Axial chest CT slice 196 of 241 (counted from the lowest slice); tube voltage 120 kVp, convolution kernel BONE; slices 1.25 mm thick, image width 360 mm.
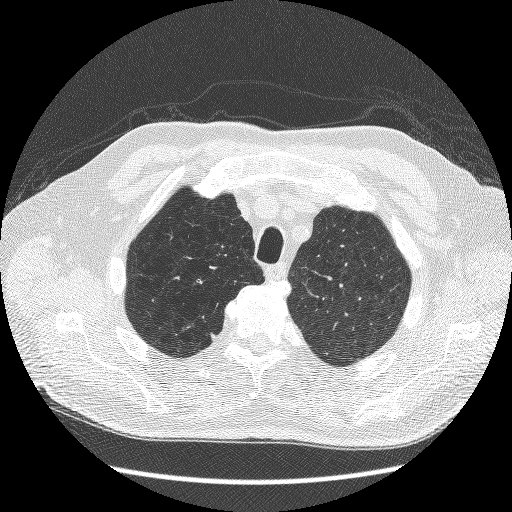
Pulmonary nodule outlined by one of the four readers; box left=210, top=333, right=217, bottom=341 (that reader's outline on this slice); longest diameter on this slice 6.0 mm. That reader's ratings, for the whole nodule: texture 5/5 (solid); margin 5/5 (circumscribed); sphericity 4/5; calcification absent; internal structure soft tissue; subtlety 4/5; malignancy likelihood 2/5. Scale key (1–5): texture non-solid→solid, margin indistinct→circumscribed, sphericity linear→round, subtlety extremely subtle→obvious, malignancy likelihood highly unlikely→highly suspicious of cancer. Box edges are in pixels from the top-left corner of the image.